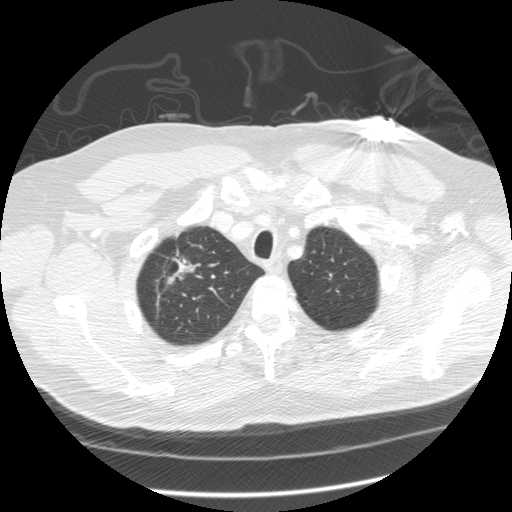
Axial chest CT slice 265 of 305 (counted from the lowest slice); tube voltage 120 kVp, convolution kernel STANDARD; slices 1.25 mm thick, image width 375 mm.
Pulmonary nodule, outlined by three of the four readers. Box on this slice left=158, top=254, right=199, bottom=291, the union of the readers' outlines on this slice; longest diameter on this slice 21.7–35.2 mm across the three outlines. Ratings across the readers, for the whole nodule: texture from 3/5 (part-solid) to 5/5 (solid) across the three readers; margin from 1/5 (indistinct) to 4/5 across the three readers; sphericity from 2/5 to 3/5 (ovoid) across the three readers; calcification absent from all three readers; internal structure soft tissue, all three readers agreeing; subtlety 5/5, all three readers agreeing; malignancy likelihood 5/5 from all three readers. Scale key (1–5): texture non-solid→solid, margin indistinct→circumscribed, sphericity linear→round, subtlety extremely subtle→obvious, malignancy likelihood highly unlikely→highly suspicious of cancer. Box edges are in pixels from the top-left corner of the image.